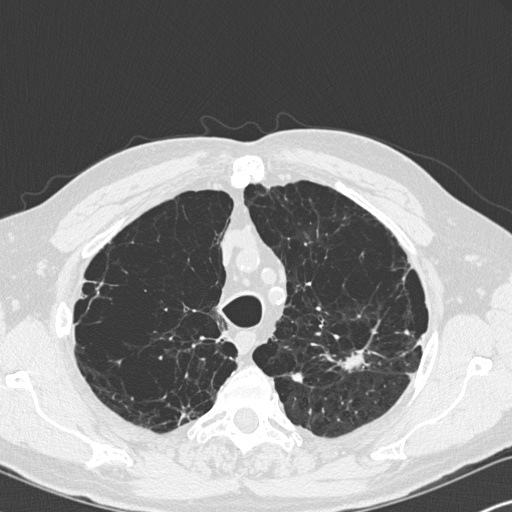
Chest CT, axial plane, 120 kVp, kernel B45f. Slice 255/347 from the bottom of the scan; thickness 1.00 mm; image width 320 mm.
Two pulmonary nodules on this slice, listed from the image's left to its right. (1) Pulmonary nodule outlined by two of the four readers; box left=290, top=372, right=304, bottom=383 (the union of the readers' outlines on this slice); the two outlines give a longest diameter on this slice between 8.9 and 9.4 mm. Ratings across the readers, for the whole nodule: texture 5/5 (solid) from both readers; margin from 2/5 to 4/5 across the two readers; sphericity from 2/5 to 4/5 across the two readers; calcification absent, both readers agreeing; internal structure soft tissue, both readers agreeing; subtlety from 4/5 to 5/5 across the two readers; malignancy likelihood 3/5 from both readers. (2) Pulmonary nodule outlined by one of the four readers; box left=337, top=349, right=365, bottom=373 (that reader's outline on this slice); longest diameter on this slice 19.3 mm. Ratings by that reader, for the whole nodule: texture 5/5 (solid); margin 4/5; sphericity 3/5 (ovoid); calcification absent; internal structure soft tissue; subtlety 5/5; malignancy likelihood 4/5. Scale key (1–5): texture non-solid→solid, margin indistinct→circumscribed, sphericity linear→round, subtlety extremely subtle→obvious, malignancy likelihood highly unlikely→highly suspicious of cancer. Box edges are in pixels from the top-left corner of the image.